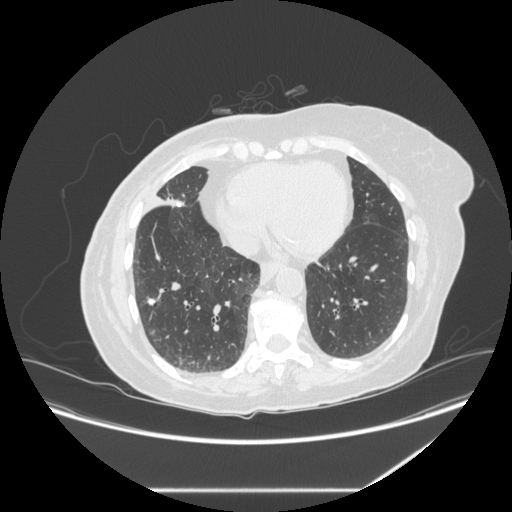
Axial slice 119 of 281 of a chest CT (slice 1 is the lowest), reconstructed with the STANDARD kernel at 120 kVp; 1.25 mm slice thickness and 418 mm image width.
Pulmonary nodule at left=147, top=298, right=156, bottom=306 (box = the union of the readers' outlines on this slice), outlined by all four readers; longest diameter on this slice 7.2 mm on average over the four outlines (5.9–7.7 mm). The readers' prevailing ratings and who disagreed, for the whole nodule: texture 5/5 (solid) from all four readers; margin 5/5 (circumscribed) from all four readers; sphericity split among the readers: 4/5 (two), 5/5 (round) (two); calcification solid calcification by three of four readers, absent (one); internal structure soft tissue from all four readers; subtlety 4/5 by three of four readers; the rest gave 5/5 (one); most readers (three of four) put malignancy likelihood at 1/5, others 3/5 (one). Scale key (1–5): texture non-solid→solid, margin indistinct→circumscribed, sphericity linear→round, subtlety extremely subtle→obvious, malignancy likelihood highly unlikely→highly suspicious of cancer. Box edges are in pixels from the top-left corner of the image.